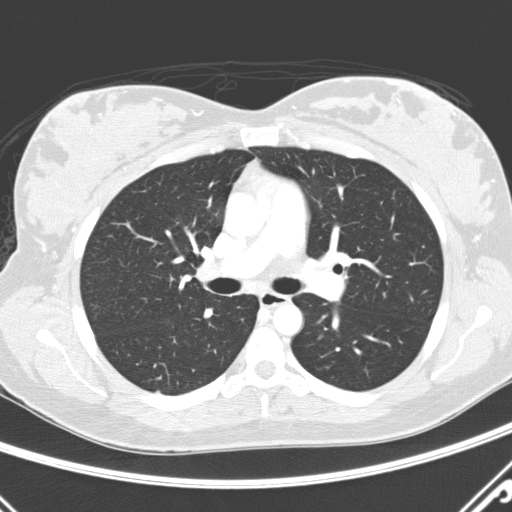
One axial slice (181 of 290, counting up from the lowest) of a chest CT acquired at 120 kVp with the D kernel; the image is 332 mm wide and the slice is 2.00 mm thick.
Pulmonary nodule, outlined by one of the four readers. Box on this slice left=155, top=390, right=160, bottom=394, that reader's outline on this slice; longest diameter on this slice 3.8 mm. That reader's ratings, for the whole nodule: texture 5/5 (solid); margin 5/5 (circumscribed); sphericity 3/5 (ovoid); calcification absent; internal structure soft tissue; subtlety 5/5; malignancy likelihood 3/5. Scale key (1–5): texture non-solid→solid, margin indistinct→circumscribed, sphericity linear→round, subtlety extremely subtle→obvious, malignancy likelihood highly unlikely→highly suspicious of cancer. Box edges are in pixels from the top-left corner of the image.